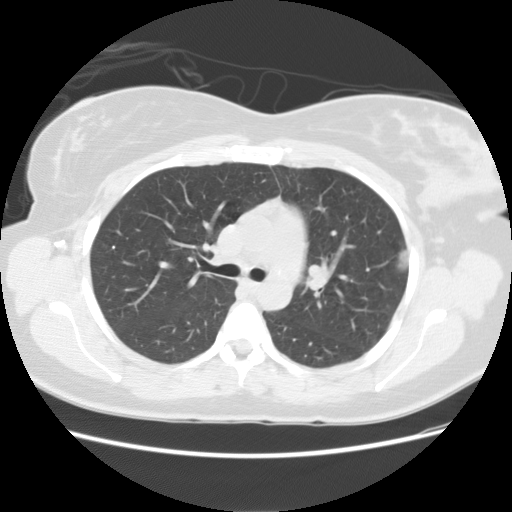
Axial chest CT slice 89 of 127 (counted from the lowest slice); tube voltage 120 kVp, convolution kernel STANDARD; slices 2.50 mm thick, image width 360 mm.
Pulmonary nodule at left=395, top=247, right=409, bottom=274 (box = the union of the readers' outlines on this slice), outlined by all four readers, three of them on this slice; longest diameter on this slice 17.5 mm on average over the three outlines (16.5–19.3 mm). The readers' prevailing ratings and who disagreed, for the whole nodule: texture 5/5 (solid) from all four readers; most readers (three of four) put margin at 5/5 (circumscribed), others 4/5 (one); sphericity 3/5 (ovoid) by three of four readers; the rest gave 5/5 (round) (one); calcification absent, all four readers agreeing; internal structure soft tissue, all four readers agreeing; subtlety 5/5 from all four readers; malignancy likelihood 5/5 by two of four readers; the rest gave 3/5 (one), 4/5 (one). Scale key (1–5): texture non-solid→solid, margin indistinct→circumscribed, sphericity linear→round, subtlety extremely subtle→obvious, malignancy likelihood highly unlikely→highly suspicious of cancer. Box edges are in pixels from the top-left corner of the image.